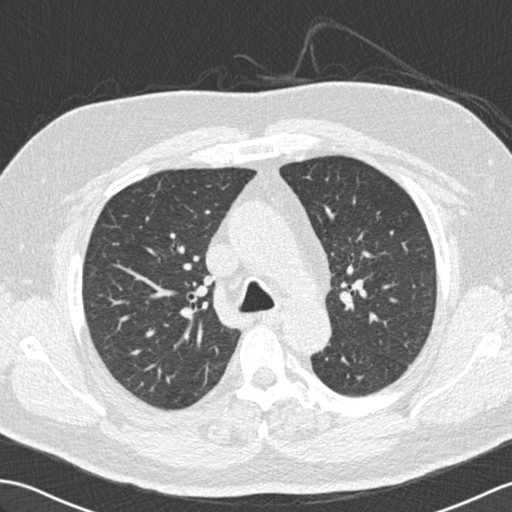
One axial slice (121 of 172, counting up from the lowest) of a chest CT acquired at 120 kVp with the B30f kernel; the image is 350 mm wide and the slice is 2.00 mm thick.
The readers outlined no nodule of 3 mm or more on this slice.